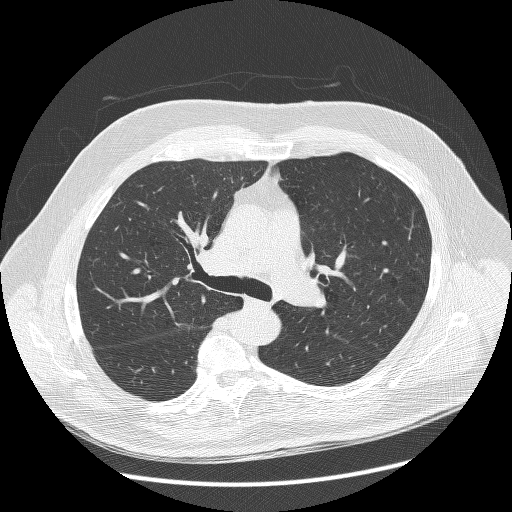
Slice 169/258 of a chest CT, counting up from the lowest; image width 392 mm, slice thickness 1.25 mm. The readers outlined no nodule of 3 mm or more on this slice.
Tube voltage 120 kVp; convolution kernel BONE.